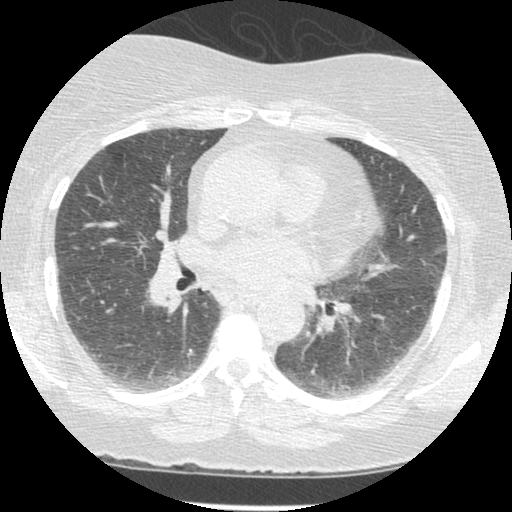
Axial slice 175 of 381 of a chest CT (slice 1 is the lowest), reconstructed with the STANDARD kernel at 120 kVp; 1.25 mm slice thickness and 320 mm image width.
Pulmonary nodule outlined by two of the four readers; box left=189, top=349, right=194, bottom=352 (the union of the readers' outlines on this slice); median longest diameter on this slice 3.0 mm (readers' outlines 2.7–3.4 mm). Median ratings and the readers' spread, for the whole nodule: texture 5/5 (solid), both readers agreeing; margin 4.5/5 at the median of two readers, spread 4/5 to 5/5 (circumscribed); sphericity 5/5 (round) from both readers; calcification solid calcification, both readers agreeing; internal structure soft tissue, both readers agreeing; subtlety 3.5/5 at the median of two readers, spread 2–5; malignancy likelihood 1/5, both readers agreeing. Scale key (1–5): texture non-solid→solid, margin indistinct→circumscribed, sphericity linear→round, subtlety extremely subtle→obvious, malignancy likelihood highly unlikely→highly suspicious of cancer. Box edges are in pixels from the top-left corner of the image.